Axial chest CT slice 104 of 258 (counted from the lowest slice); tube voltage 120 kVp, convolution kernel STANDARD; slices 1.25 mm thick, image width 440 mm.
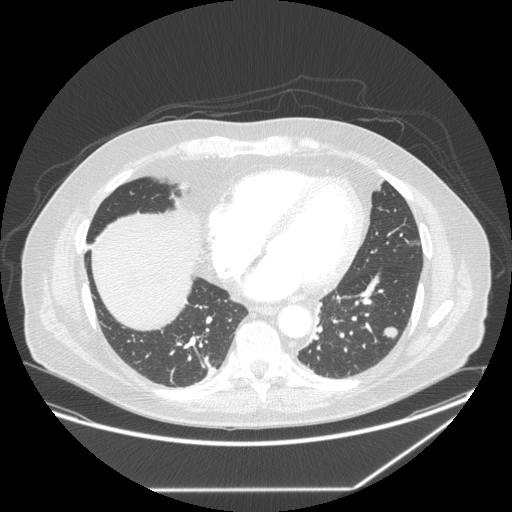
Pulmonary nodule at left=382, top=327, right=399, bottom=338 (box = the union of the readers' outlines on this slice), outlined by all four readers; longest diameter on this slice 10.9–15.5 mm across the four outlines. The readers' ratings, as ranges where they differ, for the whole nodule: texture 5/5 (solid), all four readers agreeing; margin from 4/5 to 5/5 (circumscribed) across the four readers; sphericity from 3/5 (ovoid) to 5/5 (round) across the four readers; calcification absent from all four readers; internal structure soft tissue, all four readers agreeing; subtlety from 3/5 to 5/5 across the four readers; malignancy likelihood from 2/5 to 5/5 across the four readers. Scale key (1–5): texture non-solid→solid, margin indistinct→circumscribed, sphericity linear→round, subtlety extremely subtle→obvious, malignancy likelihood highly unlikely→highly suspicious of cancer. Box edges are in pixels from the top-left corner of the image.